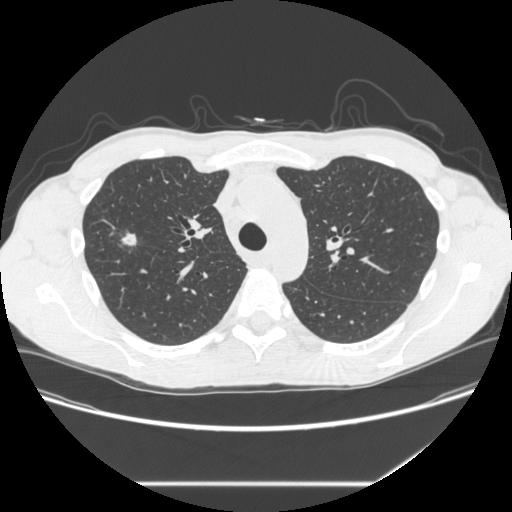
Slice 214/301 of a chest CT, counting up from the lowest; image width 385 mm, slice thickness 1.25 mm. Pulmonary nodule outlined by all four readers; box left=119, top=231, right=137, bottom=247 (the union of the readers' outlines on this slice); longest diameter on this slice 12.3 mm on average over the four outlines (10.8–13.6 mm). Ratings, by the readers' most common answer with dissent counted, for the whole nodule: texture 5/5 (solid) by two of four readers; the rest gave 3/5 (part-solid) (one), 4/5 (one); margin 1/5 (indistinct) by two of four readers; the rest gave 3/5 (one), 4/5 (one); sphericity 4/5 by three of four readers; the rest gave 2/5 (one); calcification absent, all four readers agreeing; internal structure split among the readers: soft tissue (two), air (two); subtlety 5/5, all four readers agreeing; malignancy likelihood split among the readers: 4/5 (two), 5/5 (two). Scale key (1–5): texture non-solid→solid, margin indistinct→circumscribed, sphericity linear→round, subtlety extremely subtle→obvious, malignancy likelihood highly unlikely→highly suspicious of cancer. Box edges are in pixels from the top-left corner of the image.
Tube voltage 120 kVp; convolution kernel STANDARD.